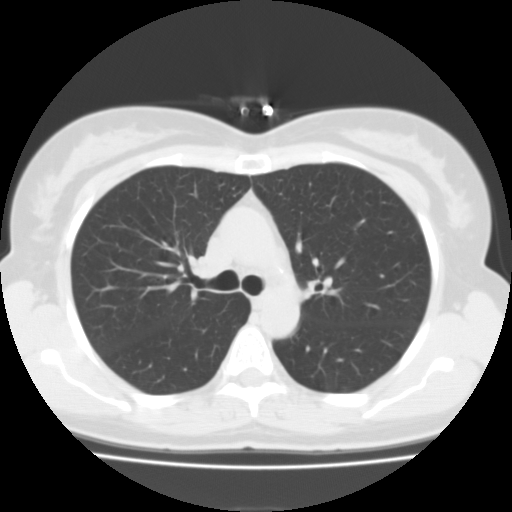
One axial slice (68 of 105, counting up from the lowest) of a chest CT acquired at 135 kVp with the FC01 kernel; the image is 330 mm wide and the slice is 3.00 mm thick.
No nodule of 3 mm or larger was outlined by any of the four readers on this slice.